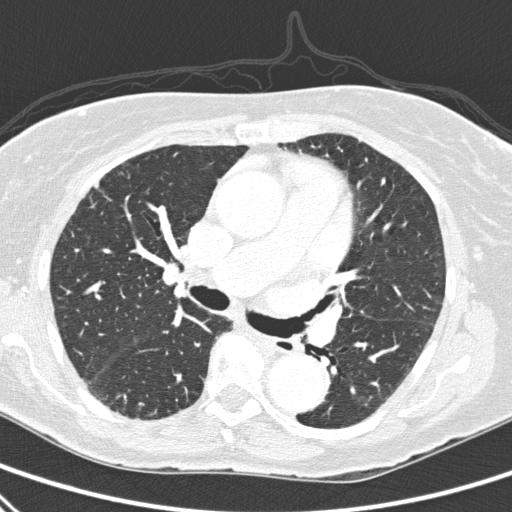
This is axial slice 186 of 310 (slice 1 is the lowest) of a chest CT; the image is 329 mm wide and the slice is 1.00 mm thick. Pulmonary nodule outlined by two of the four readers; box left=94, top=181, right=99, bottom=189 (the union of the readers' outlines on this slice); median longest diameter on this slice 5.3 mm (readers' outlines 5.2–5.5 mm). Ratings, median across the readers with their spread, for the whole nodule: texture 5/5 (solid) from both readers; margin 4.5/5 at the median of two readers, spread 4/5 to 5/5 (circumscribed); sphericity 3/5 (ovoid) at the median of two readers, spread 2/5 to 4/5; calcification split among the readers: absent (one), non-central calcification (one); internal structure soft tissue from both readers; subtlety 5/5 from both readers; malignancy likelihood 2/5 at the median of two readers, spread 1–3. Scale key (1–5): texture non-solid→solid, margin indistinct→circumscribed, sphericity linear→round, subtlety extremely subtle→obvious, malignancy likelihood highly unlikely→highly suspicious of cancer. Box edges are in pixels from the top-left corner of the image.
Acquired at 120 kVp and reconstructed with the D kernel.